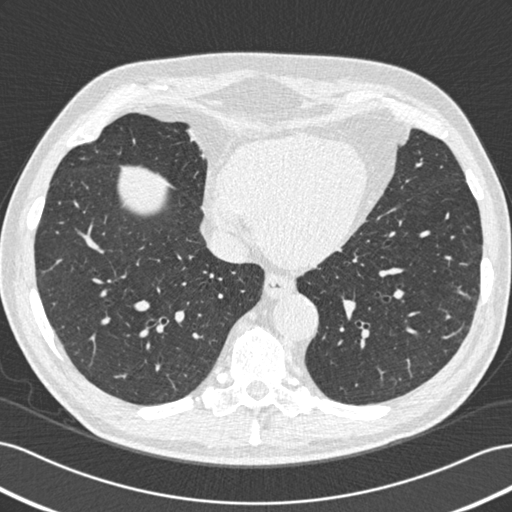
This is axial slice 189 of 506 (slice 1 is the lowest) of a chest CT; the image is 358 mm wide and the slice is 0.75 mm thick. Pulmonary nodule outlined by all four readers, three of them on this slice; box left=459, top=291, right=465, bottom=295 (the union of the readers' outlines on this slice); longest diameter on this slice 2.5–4.1 mm across the three outlines. Ratings across the readers, for the whole nodule: texture 5/5 (solid) from all four readers; margin from 3/5 to 5/5 (circumscribed) across the four readers; sphericity from 3/5 (ovoid) to 5/5 (round) across the four readers; calcification absent from all four readers; internal structure soft tissue from all four readers; subtlety from 2/5 to 3/5 across the four readers; malignancy likelihood rated between 1 and 3 out of 5 by the four readers. Scale key (1–5): texture non-solid→solid, margin indistinct→circumscribed, sphericity linear→round, subtlety extremely subtle→obvious, malignancy likelihood highly unlikely→highly suspicious of cancer. Box edges are in pixels from the top-left corner of the image.
Acquired at 120 kVp and reconstructed with the B30f kernel.